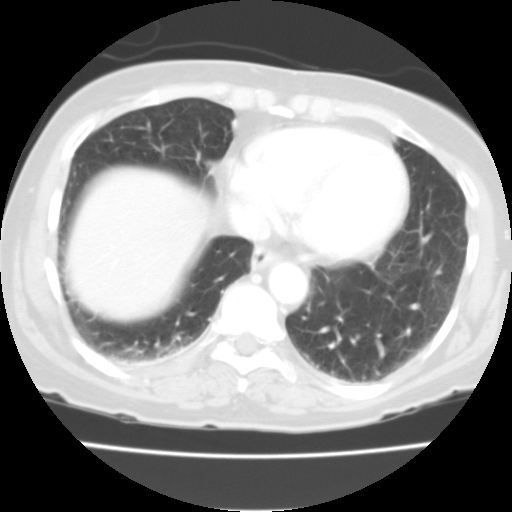
Axial chest CT slice 28 of 90 (counted from the lowest slice); tube voltage 135 kVp, convolution kernel FC01; slices 3.00 mm thick, image width 296 mm.
Pulmonary nodule outlined by two of the four readers, one of them on this slice; box left=456, top=233, right=461, bottom=238 (the one reader's outline on this slice); longest diameter on this slice 3.4 mm. Median ratings and the readers' spread, for the whole nodule: median texture 3/5 (part-solid) (readers ranged 2/5 to 4/5); margin 1.5/5 at the median of two readers, spread 1/5 (indistinct) to 2/5; sphericity 3/5 (ovoid) from both readers; calcification absent, both readers agreeing; internal structure soft tissue from both readers; median subtlety 2/5 (readers ranged 1–3); malignancy likelihood 3/5 from both readers. Scale key (1–5): texture non-solid→solid, margin indistinct→circumscribed, sphericity linear→round, subtlety extremely subtle→obvious, malignancy likelihood highly unlikely→highly suspicious of cancer. Box edges are in pixels from the top-left corner of the image.